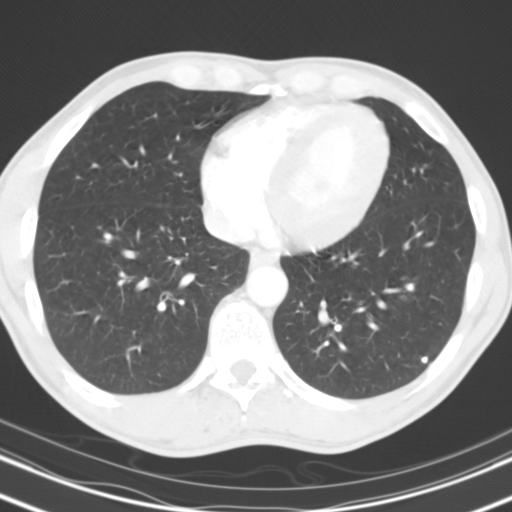
Axial slice 67 of 143 of a chest CT (slice 1 is the lowest), reconstructed with the B31s kernel at 130 kVp; 3.00 mm slice thickness and 325 mm image width.
Pulmonary nodule outlined by two of the four readers; box left=421, top=357, right=428, bottom=363 (the union of the readers' outlines on this slice); median longest diameter on this slice 4.8 mm (readers' outlines 4.6–5.1 mm). Ratings, median across the readers with their spread, for the whole nodule: texture 5/5 (solid) from both readers; margin 5/5 (circumscribed) from both readers; sphericity 4.5/5 at the median of two readers, spread 4/5 to 5/5 (round); calcification solid calcification, both readers agreeing; internal structure soft tissue from both readers; subtlety 4/5 at the median of two readers, spread 3–5; malignancy likelihood 1/5 from both readers. Scale key (1–5): texture non-solid→solid, margin indistinct→circumscribed, sphericity linear→round, subtlety extremely subtle→obvious, malignancy likelihood highly unlikely→highly suspicious of cancer. Box edges are in pixels from the top-left corner of the image.